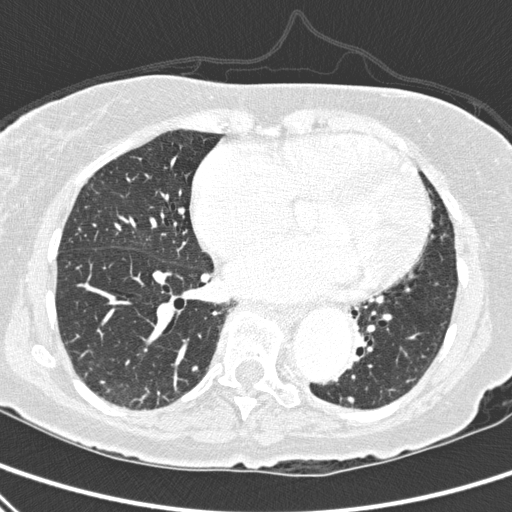
Axial chest CT slice 127 of 310 (counted from the lowest slice); 1.00 mm thick, image width 329 mm. Pulmonary nodule at left=347, top=396, right=354, bottom=404 (box = the union of the readers' outlines on this slice), outlined by three of the four readers; median longest diameter on this slice 5.5 mm (readers' outlines 5.0–6.4 mm). Ratings, median across the readers with their spread, for the whole nodule: texture 5/5 (solid), all three readers agreeing; median margin 5/5 (circumscribed) (readers ranged 4/5 to 5/5 (circumscribed)); median sphericity 4/5 (readers ranged 2/5 to 4/5); calcification absent, all three readers agreeing; internal structure soft tissue, all three readers agreeing; median subtlety 4/5 (readers ranged 3–5); malignancy likelihood 3/5 at the median of three readers, spread 2–3. Scale key (1–5): texture non-solid→solid, margin indistinct→circumscribed, sphericity linear→round, subtlety extremely subtle→obvious, malignancy likelihood highly unlikely→highly suspicious of cancer. Box edges are in pixels from the top-left corner of the image.
Tube voltage 120 kVp; convolution kernel D.